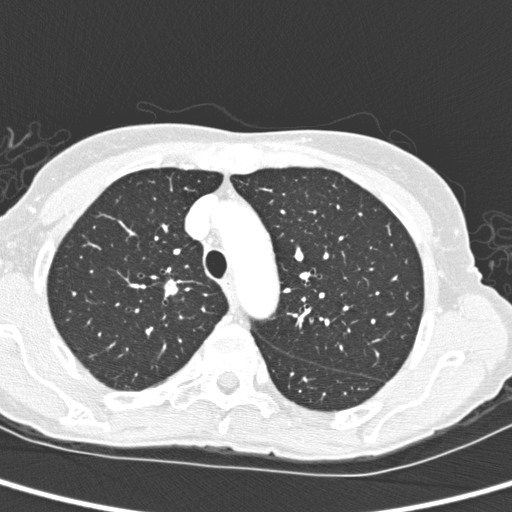
This is axial slice 207 of 280 (slice 1 is the lowest) of a chest CT; the image is 289 mm wide and the slice is 1.00 mm thick. Pulmonary nodule outlined by all four readers; box left=164, top=278, right=178, bottom=298 (the union of the readers' outlines on this slice); longest diameter on this slice 10.7 mm on average over the four outlines (8.4–12.0 mm). The readers' prevailing ratings and who disagreed, for the whole nodule: texture 5/5 (solid) by three of four readers; the rest gave 4/5 (one); margin split among the readers: 4/5 (two), 5/5 (circumscribed) (two); sphericity 5/5 (round) by two of four readers; the rest gave 3/5 (ovoid) (one), 4/5 (one); calcification absent from all four readers; internal structure soft tissue, all four readers agreeing; subtlety split among the readers: 4/5 (two), 5/5 (two); malignancy likelihood 5/5 by two of four readers; the rest gave 2/5 (one), 4/5 (one). Scale key (1–5): texture non-solid→solid, margin indistinct→circumscribed, sphericity linear→round, subtlety extremely subtle→obvious, malignancy likelihood highly unlikely→highly suspicious of cancer. Box edges are in pixels from the top-left corner of the image.
Tube voltage 120 kVp; convolution kernel D.